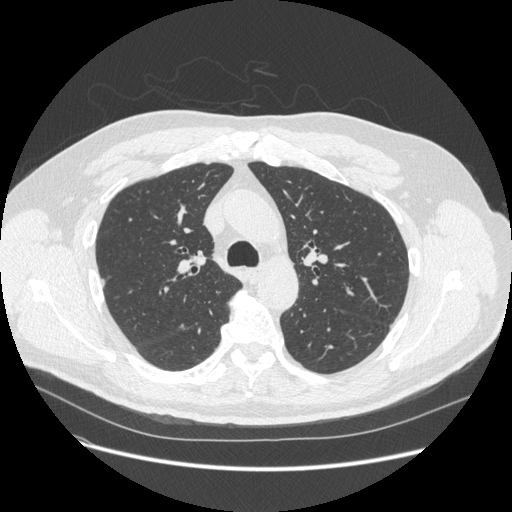
One axial slice (368 of 541, counting up from the lowest) of a chest CT acquired at 120 kVp with the STANDARD kernel; the image is 400 mm wide and the slice is 1.25 mm thick.
Pulmonary nodule outlined by two of the four readers; box left=99, top=279, right=105, bottom=289 (the union of the readers' outlines on this slice); the two outlines give a longest diameter on this slice between 5.7 and 8.2 mm. The readers' ratings, as ranges where they differ, for the whole nodule: texture 5/5 (solid), both readers agreeing; margin 5/5 (circumscribed) from both readers; sphericity 3/5 (ovoid), both readers agreeing; calcification absent from both readers; internal structure soft tissue from both readers; subtlety 5/5, both readers agreeing; malignancy likelihood rated between 2 and 3 out of 5 by the two readers. Scale key (1–5): texture non-solid→solid, margin indistinct→circumscribed, sphericity linear→round, subtlety extremely subtle→obvious, malignancy likelihood highly unlikely→highly suspicious of cancer. Box edges are in pixels from the top-left corner of the image.